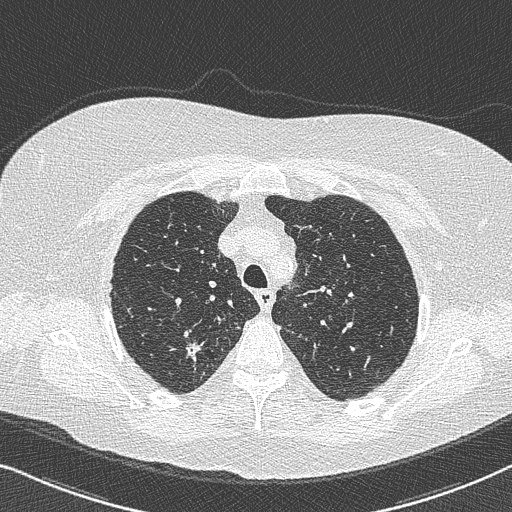
Axial chest CT slice 575 of 733 (counted from the lowest slice); tube voltage 120 kVp, convolution kernel B50f; slices 0.60 mm thick, image width 326 mm.
Pulmonary nodule, outlined by all four readers. Box on this slice left=184, top=339, right=202, bottom=366, the union of the readers' outlines on this slice; longest diameter on this slice 10.3–15.6 mm across the four outlines. Ratings across the readers, for the whole nodule: texture from 4/5 to 5/5 (solid) across the four readers; margin from 1/5 (indistinct) to 4/5 across the four readers; sphericity from 2/5 to 5/5 (round) across the four readers; calcification absent from all four readers; internal structure soft tissue from all four readers; subtlety 4–5/5 (the readers disagree); malignancy likelihood 4–5/5 (the readers disagree). Scale key (1–5): texture non-solid→solid, margin indistinct→circumscribed, sphericity linear→round, subtlety extremely subtle→obvious, malignancy likelihood highly unlikely→highly suspicious of cancer. Box edges are in pixels from the top-left corner of the image.